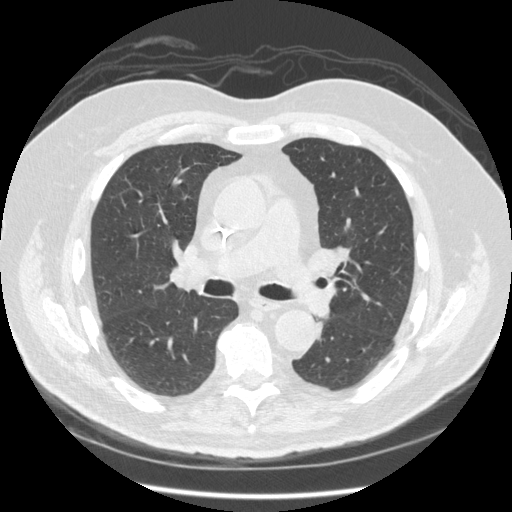
Axial chest CT slice 132 of 238 (counted from the lowest slice); tube voltage 120 kVp, convolution kernel STANDARD; slices 1.25 mm thick, image width 373 mm.
This slice carries no reader outline of a nodule 3 mm or larger.